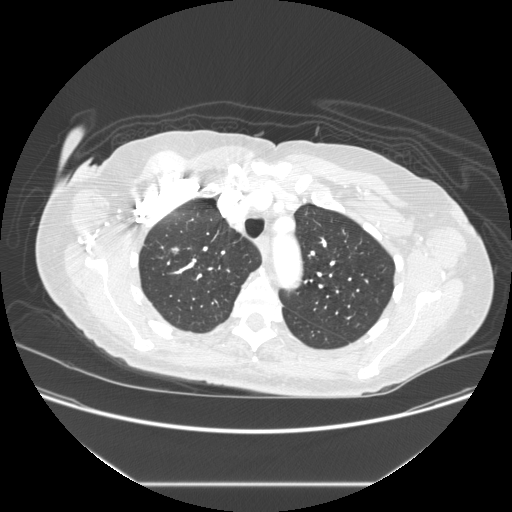
This is axial slice 188 of 238 (slice 1 is the lowest) of a chest CT; the image is 400 mm wide and the slice is 1.25 mm thick. Pulmonary nodule outlined by one of the four readers; box left=172, top=248, right=178, bottom=253 (that reader's outline on this slice); longest diameter on this slice 5.2 mm. That reader's ratings, for the whole nodule: texture 5/5 (solid); margin 4/5; sphericity 4/5; calcification absent; internal structure soft tissue; subtlety 3/5; malignancy likelihood 3/5. Scale key (1–5): texture non-solid→solid, margin indistinct→circumscribed, sphericity linear→round, subtlety extremely subtle→obvious, malignancy likelihood highly unlikely→highly suspicious of cancer. Box edges are in pixels from the top-left corner of the image.
Acquired at 120 kVp and reconstructed with the STANDARD kernel.